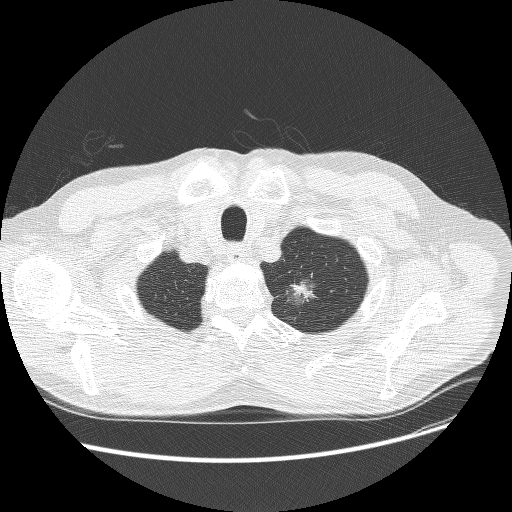
This is axial slice 245 of 268 (slice 1 is the lowest) of a chest CT; the image is 380 mm wide and the slice is 1.25 mm thick. Pulmonary nodule at left=284, top=275, right=323, bottom=307 (box = the union of the readers' outlines on this slice), outlined by three of the four readers; median longest diameter on this slice 26.8 mm (readers' outlines 24.2–30.5 mm). Median ratings and the readers' spread, for the whole nodule: texture 3/5 (part-solid), all three readers agreeing; margin 1/5 (indistinct) from all three readers; median sphericity 3/5 (ovoid) (readers ranged 3/5 (ovoid) to 4/5); calcification absent from all three readers; internal structure soft tissue, all three readers agreeing; subtlety 5/5 at the median of three readers, spread 4–5; malignancy likelihood 4/5 at the median of three readers, spread 4–5. Scale key (1–5): texture non-solid→solid, margin indistinct→circumscribed, sphericity linear→round, subtlety extremely subtle→obvious, malignancy likelihood highly unlikely→highly suspicious of cancer. Box edges are in pixels from the top-left corner of the image.
Tube voltage 120 kVp; convolution kernel BONE.